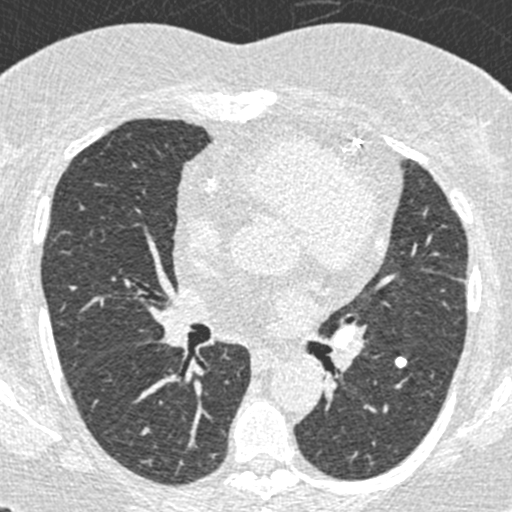
Chest CT, axial plane, 120 kVp, kernel B30f. Slice 263/423 from the bottom of the scan; thickness 0.75 mm; image width 266 mm.
Pulmonary nodule at left=395, top=356, right=407, bottom=368 (box = the union of the readers' outlines on this slice), outlined by all four readers; longest diameter on this slice 6.7 mm on average over the four outlines (6.3–7.2 mm). Ratings, by the readers' most common answer with dissent counted, for the whole nodule: texture 5/5 (solid), all four readers agreeing; margin 5/5 (circumscribed) from all four readers; sphericity 3/5 (ovoid) by two of four readers; the rest gave 4/5 (one), 5/5 (round) (one); calcification solid calcification, all four readers agreeing; internal structure soft tissue from all four readers; most readers (three of four) put subtlety at 5/5, others 4/5 (one); malignancy likelihood 1/5, all four readers agreeing. Scale key (1–5): texture non-solid→solid, margin indistinct→circumscribed, sphericity linear→round, subtlety extremely subtle→obvious, malignancy likelihood highly unlikely→highly suspicious of cancer. Box edges are in pixels from the top-left corner of the image.